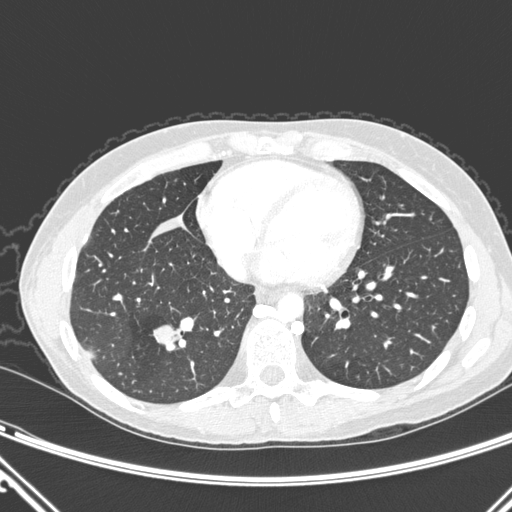
One axial slice (98 of 290, counting up from the lowest) of a chest CT acquired at 120 kVp with the D kernel; the image is 339 mm wide and the slice is 1.00 mm thick.
Pulmonary nodule at left=153, top=323, right=183, bottom=346 (box = the union of the readers' outlines on this slice), outlined by all four readers; longest diameter on this slice 19.2 mm on average over the four outlines (18.5–20.4 mm). The readers' prevailing ratings and who disagreed, for the whole nodule: texture 5/5 (solid) from all four readers; margin split among the readers: 4/5 (two), 5/5 (circumscribed) (two); sphericity 4/5 by two of four readers; the rest gave 2/5 (one), 5/5 (round) (one); calcification absent, all four readers agreeing; internal structure soft tissue from all four readers; subtlety 5/5 from all four readers; malignancy likelihood 5/5 by two of four readers; the rest gave 3/5 (one), 4/5 (one). Scale key (1–5): texture non-solid→solid, margin indistinct→circumscribed, sphericity linear→round, subtlety extremely subtle→obvious, malignancy likelihood highly unlikely→highly suspicious of cancer. Box edges are in pixels from the top-left corner of the image.